One axial slice (99 of 333, counting up from the lowest) of a chest CT acquired at 120 kVp with the B70f kernel; the image is 397 mm wide and the slice is 2.00 mm thick.
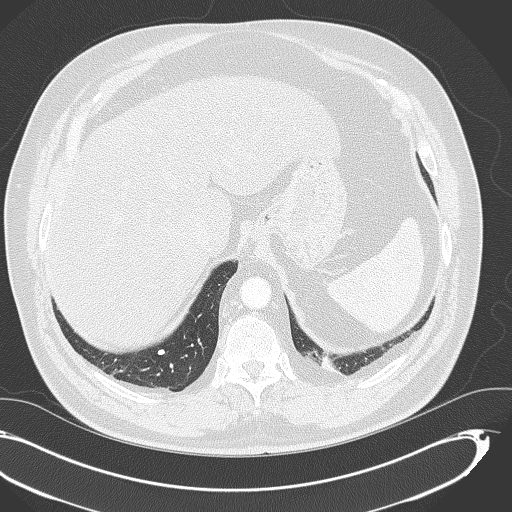
Pulmonary nodule at left=157, top=349, right=165, bottom=356 (box = the union of the readers' outlines on this slice), outlined by all four readers; longest diameter on this slice 6.6 mm on average over the four outlines (6.3–6.9 mm). Ratings, by the readers' most common answer with dissent counted, for the whole nodule: texture 5/5 (solid) from all four readers; margin 5/5 (circumscribed) from all four readers; sphericity split among the readers: 3/5 (ovoid) (two), 4/5 (two); calcification solid calcification by three of four readers, central calcification (one); internal structure soft tissue, all four readers agreeing; most readers (three of four) put subtlety at 5/5, others 3/5 (one); malignancy likelihood 1/5, all four readers agreeing. Scale key (1–5): texture non-solid→solid, margin indistinct→circumscribed, sphericity linear→round, subtlety extremely subtle→obvious, malignancy likelihood highly unlikely→highly suspicious of cancer. Box edges are in pixels from the top-left corner of the image.